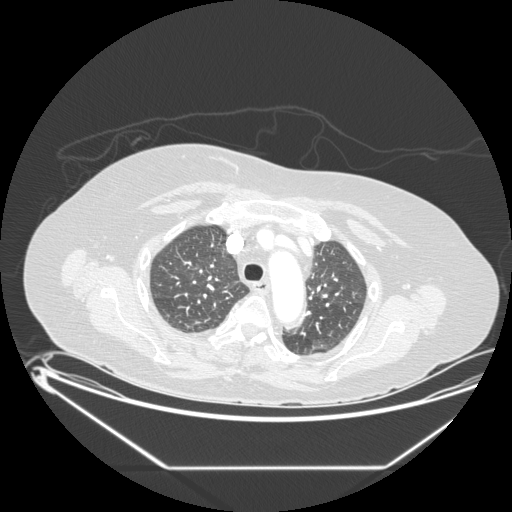
Chest CT, axial plane, 120 kVp, kernel STANDARD. Slice 157/197 from the bottom of the scan; thickness 1.25 mm; image width 440 mm.
Pulmonary nodule at left=193, top=321, right=201, bottom=325 (box = the union of the readers' outlines on this slice), outlined by all four readers, three of them on this slice; longest diameter on this slice 5.5 mm on average over the three outlines (3.8–7.3 mm). The readers' prevailing ratings and who disagreed, for the whole nodule: texture 5/5 (solid) by three of four readers; the rest gave 4/5 (one); margin 3/5 by two of four readers; the rest gave 4/5 (one), 5/5 (circumscribed) (one); sphericity 3/5 (ovoid) by two of four readers; the rest gave 4/5 (one), 5/5 (round) (one); calcification absent, all four readers agreeing; internal structure soft tissue from all four readers; subtlety 5/5 by two of four readers; the rest gave 3/5 (one), 4/5 (one); malignancy likelihood 3/5 by two of four readers; the rest gave 2/5 (one), 4/5 (one). Scale key (1–5): texture non-solid→solid, margin indistinct→circumscribed, sphericity linear→round, subtlety extremely subtle→obvious, malignancy likelihood highly unlikely→highly suspicious of cancer. Box edges are in pixels from the top-left corner of the image.